One axial slice (76 of 246, counting up from the lowest) of a chest CT acquired at 120 kVp with the BONE kernel; the image is 316 mm wide and the slice is 1.25 mm thick.
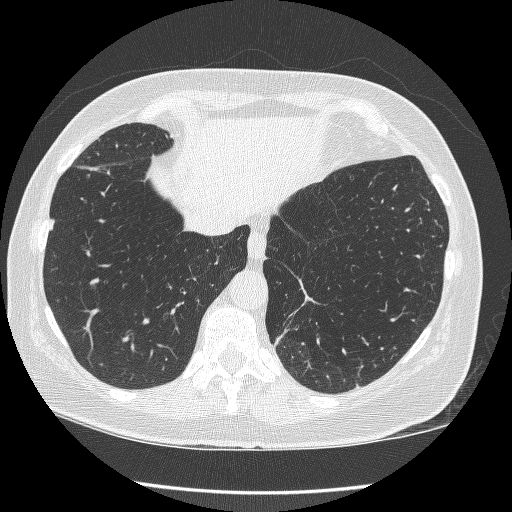
Pulmonary nodule at left=48, top=219, right=54, bottom=230 (box = that reader's outline on this slice), outlined by one of the four readers; longest diameter on this slice 7.5 mm. That reader's ratings, for the whole nodule: texture 5/5 (solid); margin 5/5 (circumscribed); sphericity 2/5; calcification absent; internal structure soft tissue; subtlety 3/5; malignancy likelihood 2/5. Scale key (1–5): texture non-solid→solid, margin indistinct→circumscribed, sphericity linear→round, subtlety extremely subtle→obvious, malignancy likelihood highly unlikely→highly suspicious of cancer. Box edges are in pixels from the top-left corner of the image.